Axial slice 139 of 278 of a chest CT (slice 1 is the lowest), reconstructed with the D kernel at 120 kVp; 1.00 mm slice thickness and 416 mm image width.
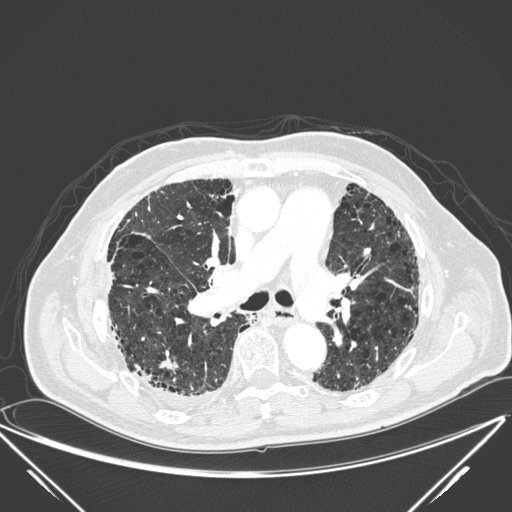
Pulmonary nodule outlined by all four readers; box left=158, top=351, right=179, bottom=374 (the union of the readers' outlines on this slice); median longest diameter on this slice 15.9 mm (readers' outlines 11.1–20.4 mm). Median ratings and the readers' spread, for the whole nodule: texture 5/5 (solid) from all four readers; margin 2.5/5 at the median of four readers, spread 1/5 (indistinct) to 5/5 (circumscribed); median sphericity 2/5 (readers ranged 2/5 to 5/5 (round)); calcification absent from all four readers; internal structure soft tissue, all four readers agreeing; subtlety 4.5/5 at the median of four readers, spread 4–5; malignancy likelihood 4.5/5 at the median of four readers, spread 3–5. Scale key (1–5): texture non-solid→solid, margin indistinct→circumscribed, sphericity linear→round, subtlety extremely subtle→obvious, malignancy likelihood highly unlikely→highly suspicious of cancer. Box edges are in pixels from the top-left corner of the image.